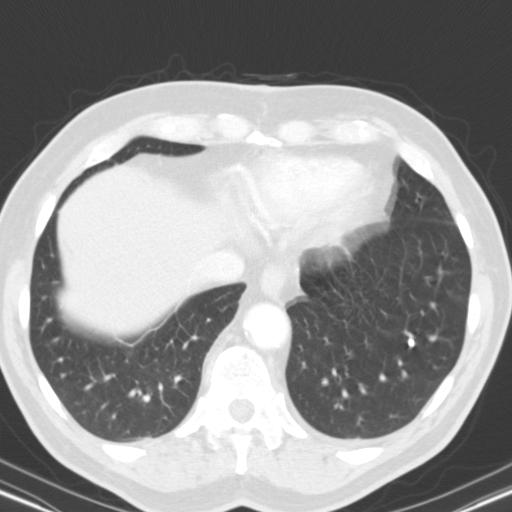
Axial chest CT slice 37 of 116 (counted from the lowest slice); tube voltage 130 kVp, convolution kernel B31s; slices 3.00 mm thick, image width 342 mm.
Pulmonary nodule, outlined by two of the four readers. Box on this slice left=408, top=337, right=415, bottom=347, the union of the readers' outlines on this slice; the two outlines give a longest diameter on this slice of 7.0 mm. The readers' ratings, as ranges where they differ, for the whole nodule: texture 5/5 (solid) from both readers; margin from 4/5 to 5/5 (circumscribed) across the two readers; sphericity from 4/5 to 5/5 (round) across the two readers; calcification solid calcification from both readers; internal structure soft tissue from both readers; subtlety 3–5/5 (the readers disagree); malignancy likelihood 1/5, both readers agreeing. Scale key (1–5): texture non-solid→solid, margin indistinct→circumscribed, sphericity linear→round, subtlety extremely subtle→obvious, malignancy likelihood highly unlikely→highly suspicious of cancer. Box edges are in pixels from the top-left corner of the image.